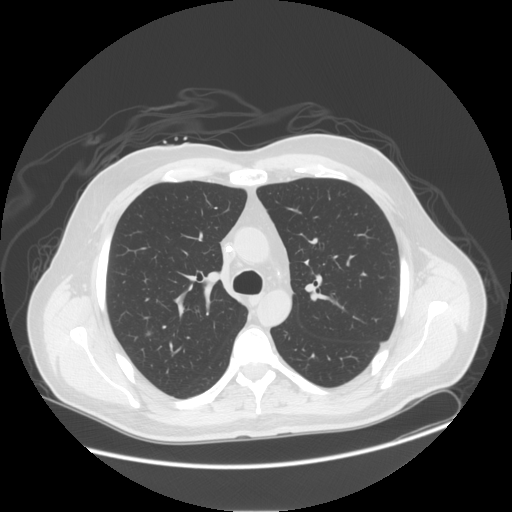
Slice 98/143 of a chest CT, counting up from the lowest; image width 440 mm, slice thickness 2.50 mm. Pulmonary nodule at left=147, top=331, right=151, bottom=335 (box = that reader's outline on this slice), outlined by one of the four readers; longest diameter on this slice 4.9 mm. Ratings by that reader, for the whole nodule: texture 5/5 (solid); margin 5/5 (circumscribed); sphericity 3/5 (ovoid); calcification absent; internal structure soft tissue; subtlety 3/5; malignancy likelihood 2/5. Scale key (1–5): texture non-solid→solid, margin indistinct→circumscribed, sphericity linear→round, subtlety extremely subtle→obvious, malignancy likelihood highly unlikely→highly suspicious of cancer. Box edges are in pixels from the top-left corner of the image.
Tube voltage 120 kVp; convolution kernel STANDARD.